Axial slice 46 of 193 of a chest CT (slice 1 is the lowest), reconstructed with the B30f kernel at 120 kVp; 2.00 mm slice thickness and 360 mm image width.
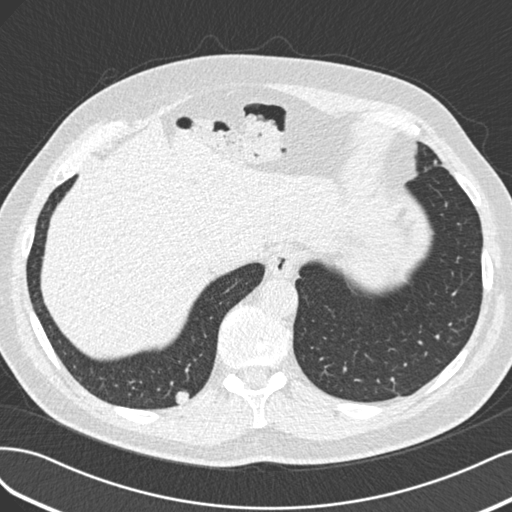
Pulmonary nodule, outlined by three of the four readers. Box on this slice left=175, top=391, right=189, bottom=406, the union of the readers' outlines on this slice; longest diameter on this slice 10.7 mm on average over the three outlines (10.5–11.0 mm). The readers' prevailing ratings and who disagreed, for the whole nodule: texture 5/5 (solid) by two of three readers; the rest gave 4/5 (one); most readers (two of three) put margin at 5/5 (circumscribed), others 3/5 (one); sphericity 4/5 by two of three readers; the rest gave 5/5 (round) (one); calcification absent, all three readers agreeing; internal structure soft tissue from all three readers; subtlety 5/5 by two of three readers; the rest gave 4/5 (one); most readers (two of three) put malignancy likelihood at 3/5, others 5/5 (one). Scale key (1–5): texture non-solid→solid, margin indistinct→circumscribed, sphericity linear→round, subtlety extremely subtle→obvious, malignancy likelihood highly unlikely→highly suspicious of cancer. Box edges are in pixels from the top-left corner of the image.